Axial chest CT slice 60 of 128 (counted from the lowest slice); tube voltage 140 kVp, convolution kernel BONE; slices 2.50 mm thick, image width 313 mm.
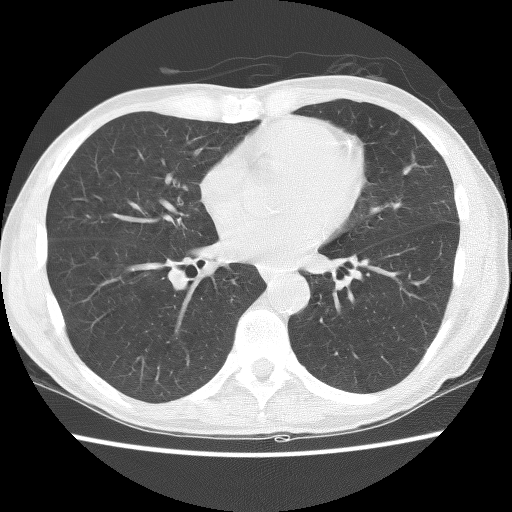
Pulmonary nodule outlined by one of the four readers; box left=402, top=166, right=412, bottom=176 (that reader's outline on this slice); longest diameter on this slice 7.1 mm. That reader's ratings, for the whole nodule: texture 2/5; margin 2/5; sphericity 2/5; calcification absent; internal structure soft tissue; subtlety 2/5; malignancy likelihood 3/5. Scale key (1–5): texture non-solid→solid, margin indistinct→circumscribed, sphericity linear→round, subtlety extremely subtle→obvious, malignancy likelihood highly unlikely→highly suspicious of cancer. Box edges are in pixels from the top-left corner of the image.